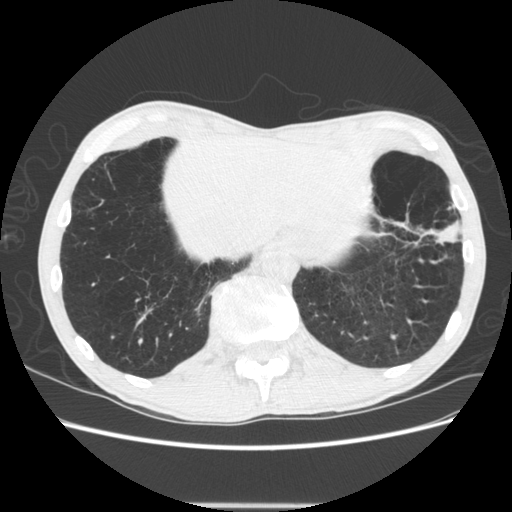
Slice 129/605 of a chest CT, counting up from the lowest; image width 360 mm, slice thickness 1.25 mm. Pulmonary nodule at left=435, top=219, right=459, bottom=244 (box = that reader's outline on this slice), outlined by one of the four readers; longest diameter on this slice 20.9 mm. Ratings by that reader, for the whole nodule: texture 4/5; margin 4/5; sphericity 2/5; calcification absent; internal structure soft tissue; subtlety 5/5; malignancy likelihood 4/5. Scale key (1–5): texture non-solid→solid, margin indistinct→circumscribed, sphericity linear→round, subtlety extremely subtle→obvious, malignancy likelihood highly unlikely→highly suspicious of cancer. Box edges are in pixels from the top-left corner of the image.
Scan settings: 120 kVp, STANDARD reconstruction kernel.